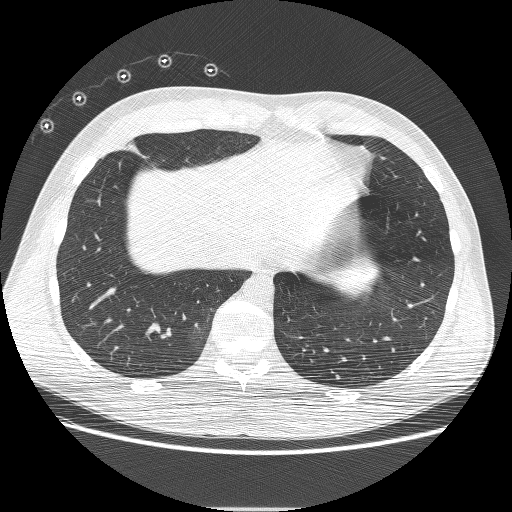
Axial chest CT slice 52 of 230 (counted from the lowest slice); 1.25 mm thick, image width 375 mm. Pulmonary nodule at left=124, top=144, right=145, bottom=158 (box = the one reader's outline on this slice), outlined by all four readers, one of them on this slice; longest diameter on this slice 16.7 mm. Ratings across the readers, for the whole nodule: texture 5/5 (solid) from all four readers; margin from 3/5 to 5/5 (circumscribed) across the four readers; sphericity from 3/5 (ovoid) to 4/5 across the four readers; calcification absent from all four readers; internal structure soft tissue from all four readers; subtlety 5/5 from all four readers; malignancy likelihood rated between 4 and 5 out of 5 by the four readers. Scale key (1–5): texture non-solid→solid, margin indistinct→circumscribed, sphericity linear→round, subtlety extremely subtle→obvious, malignancy likelihood highly unlikely→highly suspicious of cancer. Box edges are in pixels from the top-left corner of the image.
Scan settings: 120 kVp, BONE reconstruction kernel.